Chest CT, axial plane, 120 kVp, kernel B30f. Slice 307/636 from the bottom of the scan; thickness 0.60 mm; image width 353 mm.
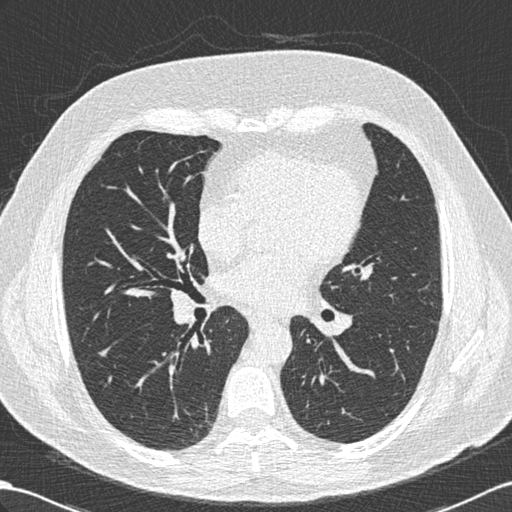
Pulmonary nodule at left=97, top=346, right=111, bottom=358 (box = the union of the readers' outlines on this slice), outlined by all four readers; longest diameter on this slice 8.7 mm on average over the four outlines (6.5–10.8 mm). The readers' prevailing ratings and who disagreed, for the whole nodule: most readers (three of four) put texture at 5/5 (solid), others 4/5 (one); margin 4/5 by two of four readers; the rest gave 3/5 (one), 5/5 (circumscribed) (one); sphericity 3/5 (ovoid), all four readers agreeing; calcification absent from all four readers; internal structure soft tissue, all four readers agreeing; subtlety 4/5 by two of four readers; the rest gave 3/5 (one), 5/5 (one); malignancy likelihood 3/5 from all four readers. Scale key (1–5): texture non-solid→solid, margin indistinct→circumscribed, sphericity linear→round, subtlety extremely subtle→obvious, malignancy likelihood highly unlikely→highly suspicious of cancer. Box edges are in pixels from the top-left corner of the image.